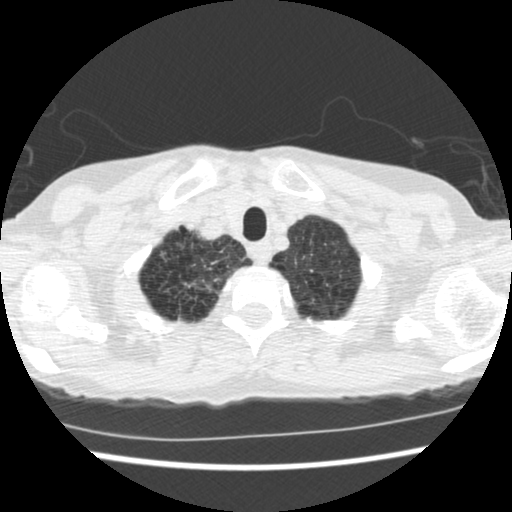
Axial chest CT slice 480 of 541 (counted from the lowest slice); 1.25 mm thick, image width 300 mm. Pulmonary nodule, outlined by one of the four readers. Box on this slice left=185, top=283, right=192, bottom=287, that reader's outline on this slice; longest diameter on this slice 4.3 mm. That reader's ratings, for the whole nodule: texture 5/5 (solid); margin 1/5 (indistinct); sphericity 2/5; calcification absent; internal structure soft tissue; subtlety 4/5; malignancy likelihood 4/5. Scale key (1–5): texture non-solid→solid, margin indistinct→circumscribed, sphericity linear→round, subtlety extremely subtle→obvious, malignancy likelihood highly unlikely→highly suspicious of cancer. Box edges are in pixels from the top-left corner of the image.
Tube voltage 120 kVp; convolution kernel STANDARD.